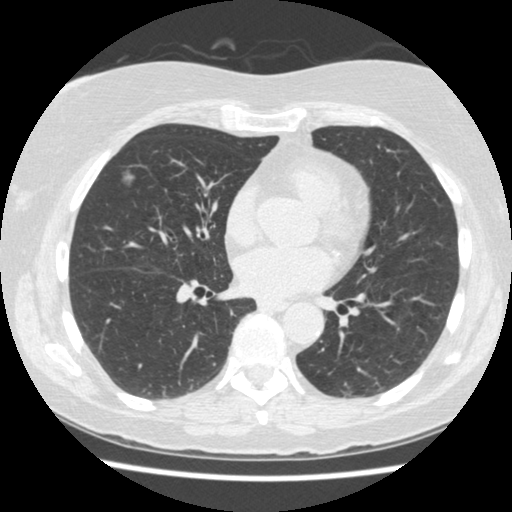
One axial slice (220 of 474, counting up from the lowest) of a chest CT acquired at 120 kVp with the STANDARD kernel; the image is 320 mm wide and the slice is 1.25 mm thick.
Pulmonary nodule outlined by all four readers; box left=121, top=168, right=136, bottom=187 (the union of the readers' outlines on this slice); longest diameter on this slice 10.0 mm on average over the four outlines (8.3–11.5 mm). Ratings, by the readers' most common answer with dissent counted, for the whole nodule: most readers (three of four) put texture at 3/5 (part-solid), others 2/5 (one); margin 3/5 by three of four readers; the rest gave 1/5 (indistinct) (one); sphericity split among the readers: 2/5 (one), 3/5 (ovoid) (one), 4/5 (one), 5/5 (round) (one); calcification absent from all four readers; internal structure soft tissue from all four readers; subtlety 5/5 by two of four readers; the rest gave 3/5 (one), 4/5 (one); most readers (three of four) put malignancy likelihood at 5/5, others 3/5 (one). Scale key (1–5): texture non-solid→solid, margin indistinct→circumscribed, sphericity linear→round, subtlety extremely subtle→obvious, malignancy likelihood highly unlikely→highly suspicious of cancer. Box edges are in pixels from the top-left corner of the image.